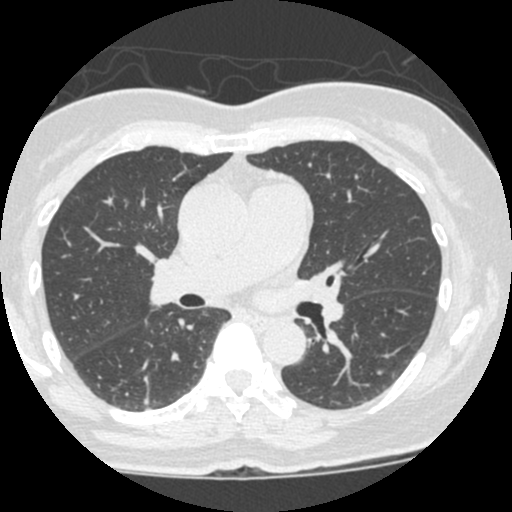
Axial chest CT slice 303 of 490 (counted from the lowest slice); 1.25 mm thick, image width 280 mm. Pulmonary nodule at left=143, top=397, right=149, bottom=406 (box = the union of the readers' outlines on this slice), outlined by all four readers; median longest diameter on this slice 4.3 mm (readers' outlines 3.9–4.9 mm). Ratings, median across the readers with their spread, for the whole nodule: texture 5/5 (solid), all four readers agreeing; median margin 4/5 (readers ranged 3/5 to 5/5 (circumscribed)); sphericity 4/5 at the median of four readers, spread 3/5 (ovoid) to 5/5 (round); calcification absent, all four readers agreeing; internal structure soft tissue from all four readers; subtlety 3.5/5 at the median of four readers, spread 3–4; malignancy likelihood 2.5/5 at the median of four readers, spread 2–3. Scale key (1–5): texture non-solid→solid, margin indistinct→circumscribed, sphericity linear→round, subtlety extremely subtle→obvious, malignancy likelihood highly unlikely→highly suspicious of cancer. Box edges are in pixels from the top-left corner of the image.
Tube voltage 120 kVp; convolution kernel STANDARD.